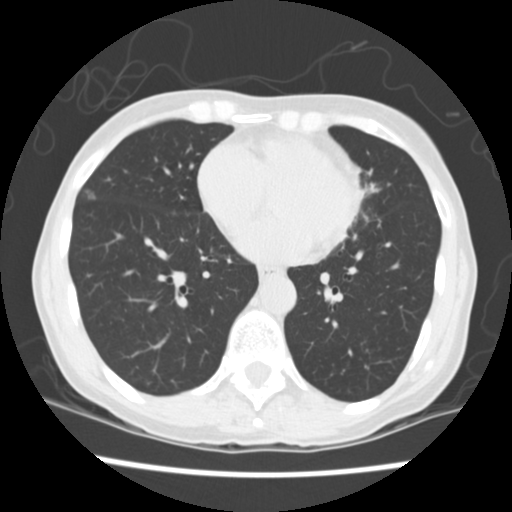
Axial slice 65 of 163 of a chest CT (slice 1 is the lowest), reconstructed with the STANDARD kernel at 120 kVp; 2.50 mm slice thickness and 300 mm image width.
Pulmonary nodule, outlined by three of the four readers. Box on this slice left=85, top=190, right=96, bottom=199, the union of the readers' outlines on this slice; longest diameter on this slice 7.4 mm on average over the three outlines (7.1–7.9 mm). Ratings, by the readers' most common answer with dissent counted, for the whole nodule: texture split among the readers: 2/5 (one), 3/5 (part-solid) (one), 5/5 (solid) (one); margin 5/5 (circumscribed) by two of three readers; the rest gave 2/5 (one); sphericity 3/5 (ovoid), all three readers agreeing; calcification absent, all three readers agreeing; internal structure soft tissue, all three readers agreeing; subtlety split among the readers: 2/5 (one), 3/5 (one), 5/5 (one); malignancy likelihood split among the readers: 2/5 (one), 3/5 (one), 4/5 (one). Scale key (1–5): texture non-solid→solid, margin indistinct→circumscribed, sphericity linear→round, subtlety extremely subtle→obvious, malignancy likelihood highly unlikely→highly suspicious of cancer. Box edges are in pixels from the top-left corner of the image.